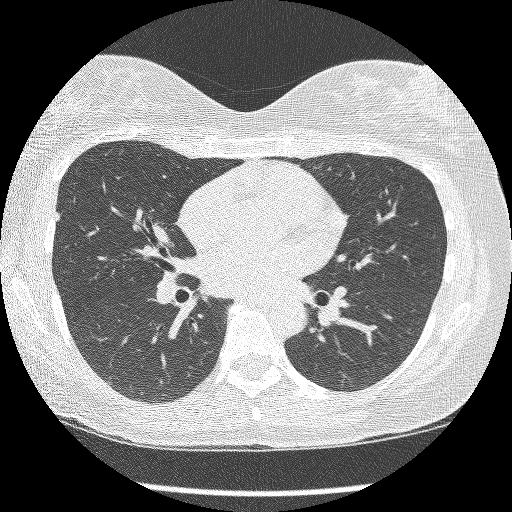
Axial slice 148 of 260 of a chest CT (slice 1 is the lowest), reconstructed with the BONE kernel at 120 kVp; 1.25 mm slice thickness and 315 mm image width.
Pulmonary nodule at left=55, top=212, right=60, bottom=222 (box = the union of the readers' outlines on this slice), outlined by all four readers; median longest diameter on this slice 6.2 mm (readers' outlines 5.3–6.6 mm). Median ratings and the readers' spread, for the whole nodule: median texture 5/5 (solid) (readers ranged 4/5 to 5/5 (solid)); margin 4/5 at the median of four readers, spread 4/5 to 5/5 (circumscribed); sphericity 3/5 (ovoid) at the median of four readers, spread 3/5 (ovoid) to 4/5; calcification absent from all four readers; internal structure soft tissue, all four readers agreeing; subtlety 2.5/5 at the median of four readers, spread 2–5; median malignancy likelihood 3/5 (readers ranged 2–4). Scale key (1–5): texture non-solid→solid, margin indistinct→circumscribed, sphericity linear→round, subtlety extremely subtle→obvious, malignancy likelihood highly unlikely→highly suspicious of cancer. Box edges are in pixels from the top-left corner of the image.